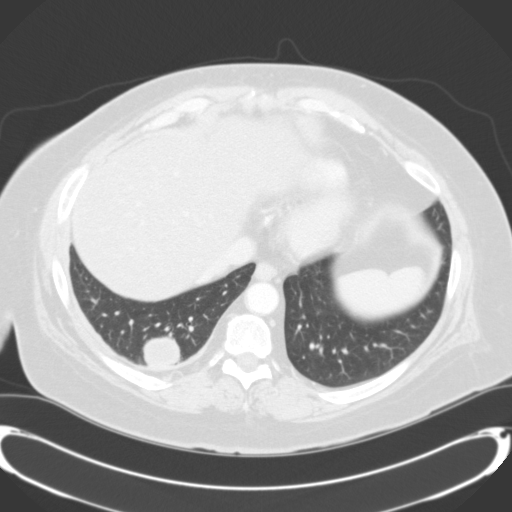
Chest CT, axial plane, 120 kVp, kernel B31f. Slice 57/124 from the bottom of the scan; thickness 3.00 mm; image width 391 mm.
Pulmonary nodule, outlined by three of the four readers. Box on this slice left=142, top=332, right=181, bottom=367, the union of the readers' outlines on this slice; longest diameter on this slice 30.9–31.8 mm across the three outlines. Ratings across the readers, for the whole nodule: texture from 4/5 to 5/5 (solid) across the three readers; margin from 4/5 to 5/5 (circumscribed) across the three readers; sphericity 4/5 from all three readers; calcification absent, all three readers agreeing; internal structure soft tissue from all three readers; subtlety 5/5 from all three readers; malignancy likelihood 3–5/5 (the readers disagree). Scale key (1–5): texture non-solid→solid, margin indistinct→circumscribed, sphericity linear→round, subtlety extremely subtle→obvious, malignancy likelihood highly unlikely→highly suspicious of cancer. Box edges are in pixels from the top-left corner of the image.